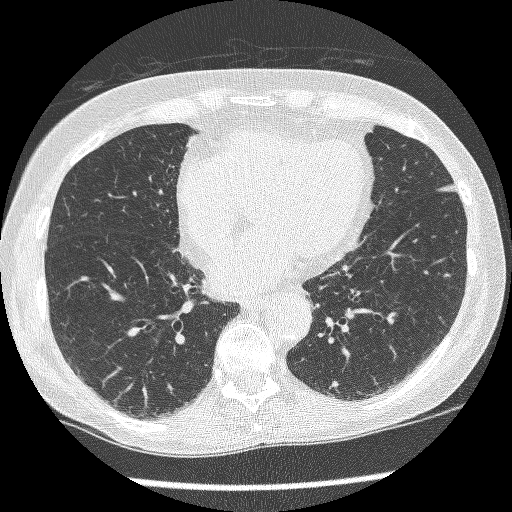
Chest CT, axial plane, 120 kVp, kernel BONE. Slice 92/230 from the bottom of the scan; thickness 1.25 mm; image width 310 mm.
Pulmonary nodule, outlined by all four readers. Box on this slice left=331, top=380, right=339, bottom=388, the union of the readers' outlines on this slice; median longest diameter on this slice 4.6 mm (readers' outlines 3.4–5.2 mm). Ratings, median across the readers with their spread, for the whole nodule: median texture 5/5 (solid) (readers ranged 4/5 to 5/5 (solid)); margin 4/5 at the median of four readers, spread 3/5 to 5/5 (circumscribed); sphericity 4/5 at the median of four readers, spread 4/5 to 5/5 (round); calcification absent, all four readers agreeing; internal structure soft tissue from all four readers; median subtlety 3.5/5 (readers ranged 1–5); malignancy likelihood 3/5 at the median of four readers, spread 3–4. Scale key (1–5): texture non-solid→solid, margin indistinct→circumscribed, sphericity linear→round, subtlety extremely subtle→obvious, malignancy likelihood highly unlikely→highly suspicious of cancer. Box edges are in pixels from the top-left corner of the image.